One axial slice (162 of 290, counting up from the lowest) of a chest CT acquired at 120 kVp with the B kernel; the image is 327 mm wide and the slice is 2.00 mm thick.
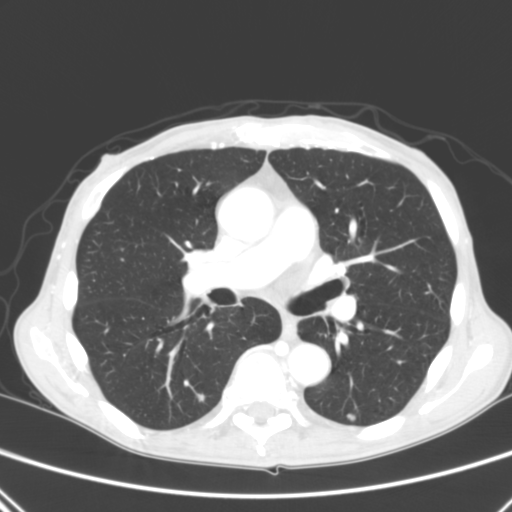
Two pulmonary nodules are outlined on this slice; from the image's left to its right: (1) Pulmonary nodule at left=196, top=392, right=205, bottom=402 (box = the union of the readers' outlines on this slice), outlined by three of the four readers; median longest diameter on this slice 6.4 mm (readers' outlines 5.4–7.4 mm). Median ratings and the readers' spread, for the whole nodule: texture 5/5 (solid) at the median of three readers, spread 3/5 (part-solid) to 5/5 (solid); median margin 3/5 (readers ranged 2/5 to 4/5); sphericity 3/5 (ovoid) at the median of three readers, spread 2/5 to 4/5; calcification absent, all three readers agreeing; internal structure soft tissue from all three readers; subtlety 4/5 at the median of three readers, spread 2–4; malignancy likelihood 3/5 at the median of three readers, spread 2–4. (2) Pulmonary nodule at left=345, top=413, right=357, bottom=422 (box = the union of the readers' outlines on this slice), outlined by all four readers; median longest diameter on this slice 7.2 mm (readers' outlines 6.3–8.0 mm). Ratings, median across the readers with their spread, for the whole nodule: texture 5/5 (solid) at the median of four readers, spread 4/5 to 5/5 (solid); median margin 4/5 (readers ranged 2/5 to 4/5); sphericity 3/5 (ovoid) at the median of four readers, spread 3/5 (ovoid) to 4/5; calcification absent from all four readers; internal structure soft tissue from all four readers; subtlety 4.5/5 at the median of four readers, spread 4–5; malignancy likelihood 3/5 at the median of four readers, spread 3–4. Scale key (1–5): texture non-solid→solid, margin indistinct→circumscribed, sphericity linear→round, subtlety extremely subtle→obvious, malignancy likelihood highly unlikely→highly suspicious of cancer. Box edges are in pixels from the top-left corner of the image.